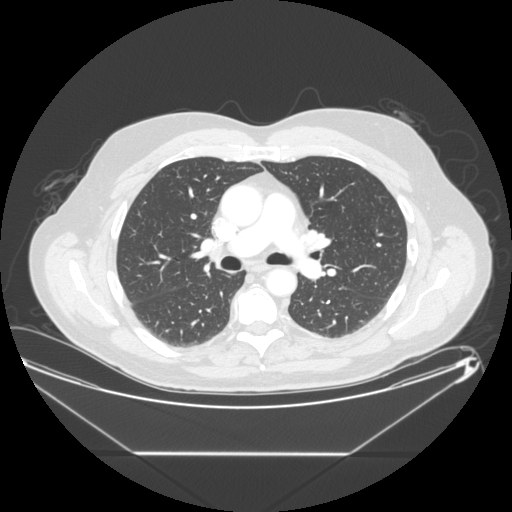
Chest CT, axial plane, 120 kVp, kernel STANDARD. Slice 157/265 from the bottom of the scan; thickness 1.25 mm; image width 452 mm.
Pulmonary nodule, outlined by one of the four readers. Box on this slice left=376, top=243, right=381, bottom=247, that reader's outline on this slice; longest diameter on this slice 5.1 mm. That reader's ratings, for the whole nodule: texture 5/5 (solid); margin 5/5 (circumscribed); sphericity 4/5; calcification solid calcification; internal structure soft tissue; subtlety 5/5; malignancy likelihood 1/5. Scale key (1–5): texture non-solid→solid, margin indistinct→circumscribed, sphericity linear→round, subtlety extremely subtle→obvious, malignancy likelihood highly unlikely→highly suspicious of cancer. Box edges are in pixels from the top-left corner of the image.